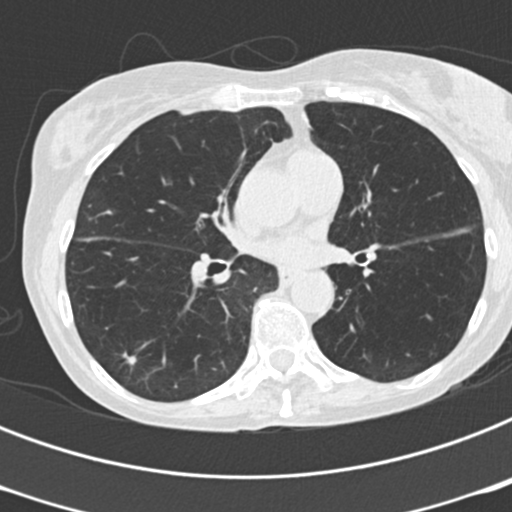
Chest CT, axial plane, 120 kVp, kernel B30f. Slice 108/199 from the bottom of the scan; thickness 2.00 mm; image width 290 mm.
Pulmonary nodule at left=118, top=348, right=137, bottom=365 (box = the union of the readers' outlines on this slice), outlined by all four readers; longest diameter on this slice 9.6 mm on average over the four outlines (7.7–12.2 mm). The readers' prevailing ratings and who disagreed, for the whole nodule: texture 4/5 by three of four readers; the rest gave 5/5 (solid) (one); margin 4/5 by two of four readers; the rest gave 2/5 (one), 3/5 (one); sphericity split among the readers: 2/5 (one), 3/5 (ovoid) (one), 4/5 (one), 5/5 (round) (one); calcification absent, all four readers agreeing; internal structure soft tissue, all four readers agreeing; subtlety 5/5 by two of four readers; the rest gave 3/5 (one), 4/5 (one); malignancy likelihood 5/5 by two of four readers; the rest gave 3/5 (one), 4/5 (one). Scale key (1–5): texture non-solid→solid, margin indistinct→circumscribed, sphericity linear→round, subtlety extremely subtle→obvious, malignancy likelihood highly unlikely→highly suspicious of cancer. Box edges are in pixels from the top-left corner of the image.